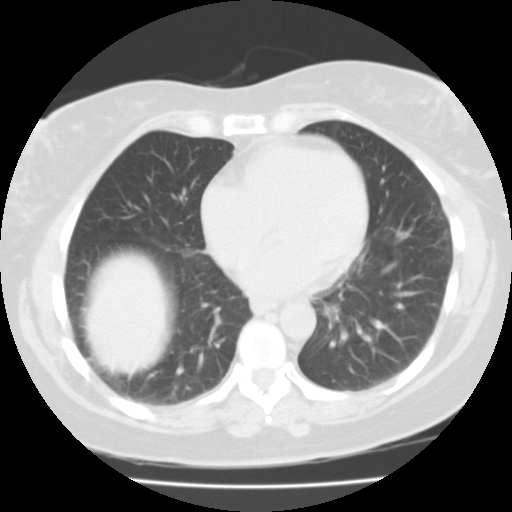
This is axial slice 29 of 87 (slice 1 is the lowest) of a chest CT; the image is 333 mm wide and the slice is 3.00 mm thick. Pulmonary nodule at left=323, top=302, right=341, bottom=319 (box = the union of the readers' outlines on this slice), outlined by all four readers, two of them on this slice; the two outlines give a longest diameter on this slice between 12.0 and 13.3 mm. Ratings across the readers, for the whole nodule: texture from 4/5 to 5/5 (solid) across the four readers; margin from 2/5 to 4/5 across the four readers; sphericity 4/5 from all four readers; calcification absent, all four readers agreeing; internal structure soft tissue, all four readers agreeing; subtlety from 4/5 to 5/5 across the four readers; malignancy likelihood 3–5/5 (the readers disagree). Scale key (1–5): texture non-solid→solid, margin indistinct→circumscribed, sphericity linear→round, subtlety extremely subtle→obvious, malignancy likelihood highly unlikely→highly suspicious of cancer. Box edges are in pixels from the top-left corner of the image.
Acquired at 135 kVp and reconstructed with the FC01 kernel.